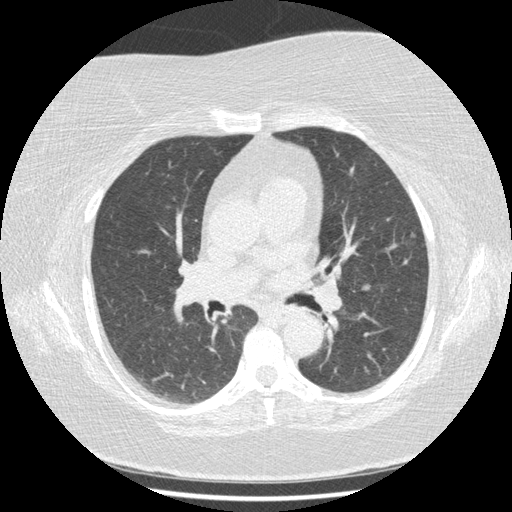
This is axial slice 247 of 417 (slice 1 is the lowest) of a chest CT; the image is 360 mm wide and the slice is 1.25 mm thick. Two pulmonary nodules on this slice, listed from the image's left to its right. (1) Pulmonary nodule, outlined by all four readers. Box on this slice left=359, top=283, right=371, bottom=292, the union of the readers' outlines on this slice; longest diameter on this slice 5.4–9.1 mm across the four outlines. Ratings across the readers, for the whole nodule: texture 5/5 (solid) from all four readers; margin from 4/5 to 5/5 (circumscribed) across the four readers; sphericity from 3/5 (ovoid) to 5/5 (round) across the four readers; calcification absent from all four readers; internal structure soft tissue, all four readers agreeing; subtlety 4–5/5 (the readers disagree); malignancy likelihood rated between 3 and 4 out of 5 by the four readers. (2) Pulmonary nodule outlined by one of the four readers; box left=410, top=234, right=416, bottom=238 (that reader's outline on this slice); longest diameter on this slice 4.7 mm. Ratings by that reader, for the whole nodule: texture 4/5; margin 2/5; sphericity 4/5; calcification absent; internal structure soft tissue; subtlety 5/5; malignancy likelihood 3/5. Scale key (1–5): texture non-solid→solid, margin indistinct→circumscribed, sphericity linear→round, subtlety extremely subtle→obvious, malignancy likelihood highly unlikely→highly suspicious of cancer. Box edges are in pixels from the top-left corner of the image.
Scan settings: 120 kVp, STANDARD reconstruction kernel.